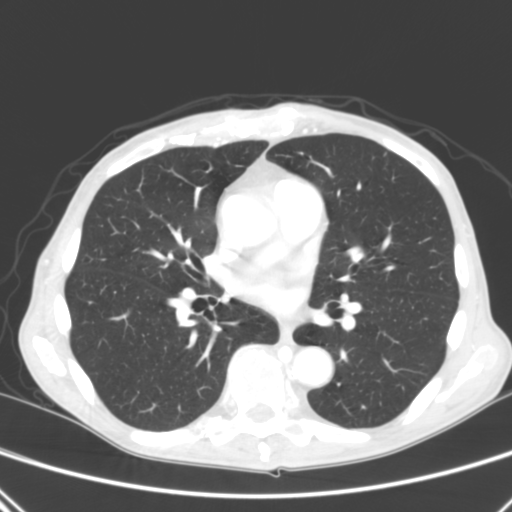
One axial slice (145 of 290, counting up from the lowest) of a chest CT acquired at 120 kVp with the B kernel; the image is 327 mm wide and the slice is 2.00 mm thick.
Pulmonary nodule, outlined by two of the four readers. Box on this slice left=382, top=152, right=387, bottom=157, the union of the readers' outlines on this slice; median longest diameter on this slice 3.4 mm (readers' outlines 2.3–4.5 mm). Ratings, median across the readers with their spread, for the whole nodule: texture 5/5 (solid) from both readers; margin 4.5/5 at the median of two readers, spread 4/5 to 5/5 (circumscribed); sphericity 4/5 from both readers; calcification absent, both readers agreeing; internal structure soft tissue from both readers; subtlety 4.5/5 at the median of two readers, spread 4–5; median malignancy likelihood 2.5/5 (readers ranged 2–3). Scale key (1–5): texture non-solid→solid, margin indistinct→circumscribed, sphericity linear→round, subtlety extremely subtle→obvious, malignancy likelihood highly unlikely→highly suspicious of cancer. Box edges are in pixels from the top-left corner of the image.